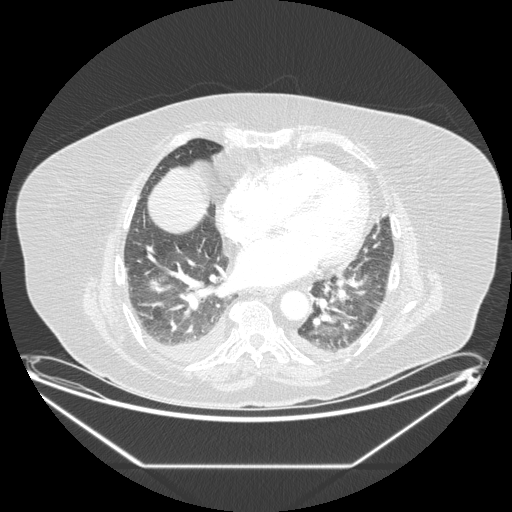
One axial slice (75 of 206, counting up from the lowest) of a chest CT acquired at 120 kVp with the STANDARD kernel; the image is 460 mm wide and the slice is 1.25 mm thick.
Pulmonary nodule at left=148, top=278, right=174, bottom=295 (box = the union of the readers' outlines on this slice), outlined by all four readers, two of them on this slice; the two outlines give a longest diameter on this slice between 17.7 and 23.8 mm. The readers' ratings, as ranges where they differ, for the whole nodule: texture from 4/5 to 5/5 (solid) across the four readers; margin 4/5 from all four readers; sphericity from 3/5 (ovoid) to 5/5 (round) across the four readers; calcification absent from all four readers; internal structure soft tissue from all four readers; subtlety 4–5/5 (the readers disagree); malignancy likelihood rated between 3 and 5 out of 5 by the four readers. Scale key (1–5): texture non-solid→solid, margin indistinct→circumscribed, sphericity linear→round, subtlety extremely subtle→obvious, malignancy likelihood highly unlikely→highly suspicious of cancer. Box edges are in pixels from the top-left corner of the image.